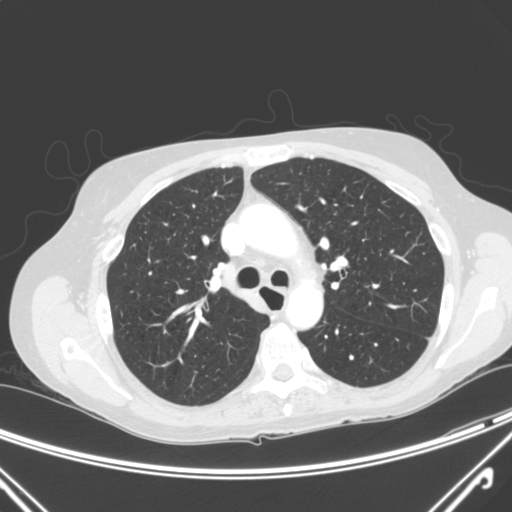
Chest CT, axial plane, 120 kVp, kernel C. Slice 192/300 from the bottom of the scan; thickness 2.00 mm; image width 366 mm.
None of the four readers outlined a nodule of 3 mm or more on this slice.